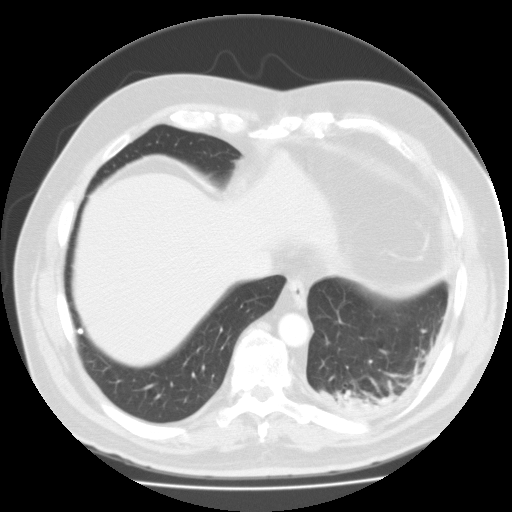
Chest CT, axial plane, 135 kVp, kernel FC01. Slice 43/111 from the bottom of the scan; thickness 3.00 mm; image width 394 mm.
Pulmonary nodule at left=77, top=329, right=83, bottom=334 (box = the union of the readers' outlines on this slice), outlined by two of the four readers; longest diameter on this slice 4.7 mm on average over the two outlines (4.5–4.9 mm). The readers' prevailing ratings and who disagreed, for the whole nodule: texture 5/5 (solid) from both readers; margin 5/5 (circumscribed), both readers agreeing; sphericity 5/5 (round), both readers agreeing; calcification solid calcification from both readers; internal structure soft tissue from both readers; subtlety split among the readers: 2/5 (one), 4/5 (one); malignancy likelihood 1/5, both readers agreeing. Scale key (1–5): texture non-solid→solid, margin indistinct→circumscribed, sphericity linear→round, subtlety extremely subtle→obvious, malignancy likelihood highly unlikely→highly suspicious of cancer. Box edges are in pixels from the top-left corner of the image.